Axial slice 247 of 429 of a chest CT (slice 1 is the lowest), reconstructed with the B30f kernel at 120 kVp; 0.75 mm slice thickness and 300 mm image width.
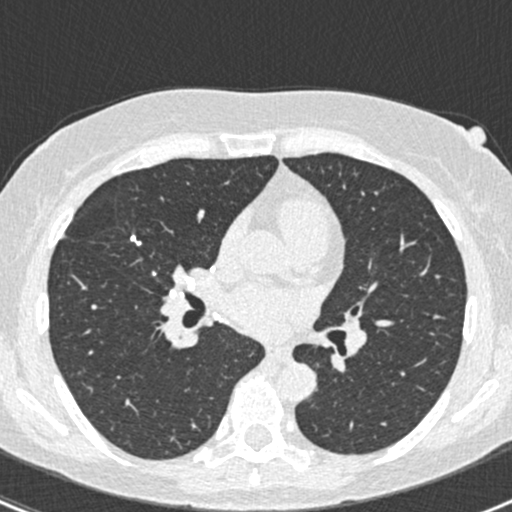
Pulmonary nodule at left=130, top=234, right=142, bottom=246 (box = the union of the readers' outlines on this slice), outlined three times (the source holds two more outlines, not used); longest diameter on this slice 7.6–8.5 mm across the three outlines. Ratings across the readers, for the whole nodule: texture 5/5 (solid) from all three readers; margin 5/5 (circumscribed), all three readers agreeing; sphericity from 2/5 to 5/5 (round) across the three readers; calcification solid calcification, all three readers agreeing; internal structure soft tissue from all three readers; subtlety from 4/5 to 5/5 across the three readers; malignancy likelihood 1/5, all three readers agreeing. Scale key (1–5): texture non-solid→solid, margin indistinct→circumscribed, sphericity linear→round, subtlety extremely subtle→obvious, malignancy likelihood highly unlikely→highly suspicious of cancer. Box edges are in pixels from the top-left corner of the image.